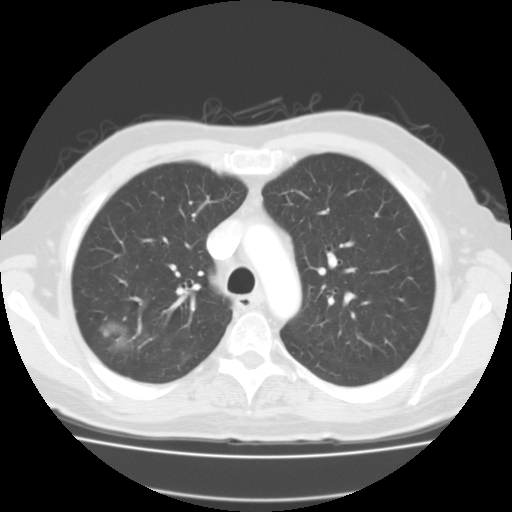
Chest CT, axial plane, 135 kVp, kernel FC01. Slice 93/127 from the bottom of the scan; thickness 3.00 mm; image width 384 mm.
Pulmonary nodule outlined by two of the four readers; box left=103, top=331, right=110, bottom=338 (the union of the readers' outlines on this slice); longest diameter on this slice 5.4–5.9 mm across the two outlines. The readers' ratings, as ranges where they differ, for the whole nodule: texture from 2/5 to 5/5 (solid) across the two readers; margin from 2/5 to 3/5 across the two readers; sphericity from 3/5 (ovoid) to 4/5 across the two readers; calcification absent, both readers agreeing; internal structure soft tissue, both readers agreeing; subtlety from 2/5 to 4/5 across the two readers; malignancy likelihood 3/5, both readers agreeing. Scale key (1–5): texture non-solid→solid, margin indistinct→circumscribed, sphericity linear→round, subtlety extremely subtle→obvious, malignancy likelihood highly unlikely→highly suspicious of cancer. Box edges are in pixels from the top-left corner of the image.